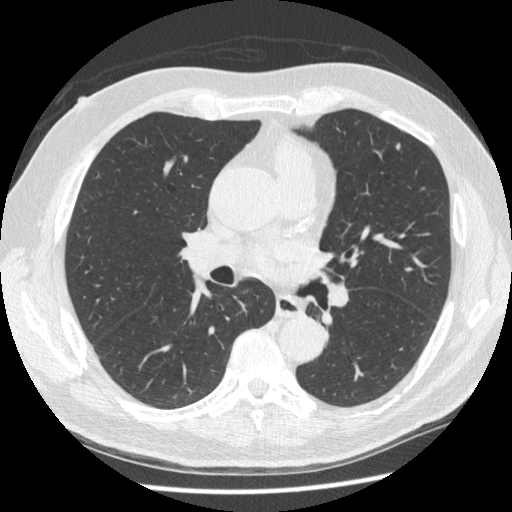
Axial slice 291 of 519 of a chest CT (slice 1 is the lowest), reconstructed with the STANDARD kernel at 120 kVp; 1.25 mm slice thickness and 360 mm image width.
Pulmonary nodule outlined by all four readers; box left=395, top=143, right=401, bottom=150 (the union of the readers' outlines on this slice); longest diameter on this slice 5.2 mm on average over the four outlines (4.7–5.4 mm). The readers' prevailing ratings and who disagreed, for the whole nodule: texture 5/5 (solid) from all four readers; margin split among the readers: 4/5 (two), 5/5 (circumscribed) (two); sphericity split among the readers: 2/5 (one), 3/5 (ovoid) (one), 4/5 (one), 5/5 (round) (one); calcification absent by three of four readers, solid calcification (one); internal structure soft tissue from all four readers; subtlety 3/5 by two of four readers; the rest gave 2/5 (one), 4/5 (one); malignancy likelihood 2/5 by two of four readers; the rest gave 1/5 (one), 4/5 (one). Scale key (1–5): texture non-solid→solid, margin indistinct→circumscribed, sphericity linear→round, subtlety extremely subtle→obvious, malignancy likelihood highly unlikely→highly suspicious of cancer. Box edges are in pixels from the top-left corner of the image.